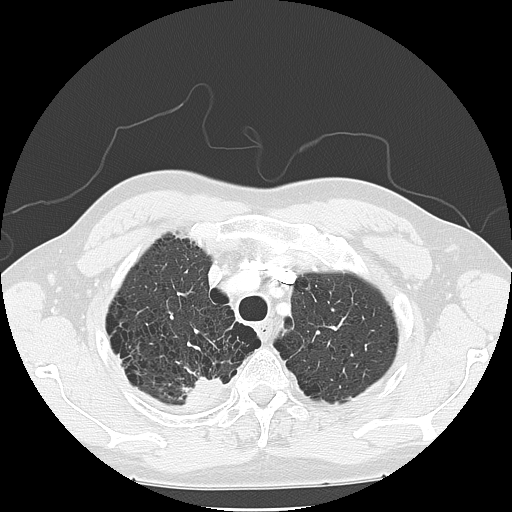
Chest CT, axial plane, 120 kVp, kernel LUNG. Slice 110/133 from the bottom of the scan; thickness 2.50 mm; image width 360 mm.
Pulmonary nodule, outlined by one of the four readers. Box on this slice left=187, top=377, right=225, bottom=402, that reader's outline on this slice; longest diameter on this slice 29.3 mm. Ratings by that reader, for the whole nodule: texture 5/5 (solid); margin 3/5; sphericity 3/5 (ovoid); calcification absent; internal structure soft tissue; subtlety 5/5; malignancy likelihood 2/5. Scale key (1–5): texture non-solid→solid, margin indistinct→circumscribed, sphericity linear→round, subtlety extremely subtle→obvious, malignancy likelihood highly unlikely→highly suspicious of cancer. Box edges are in pixels from the top-left corner of the image.